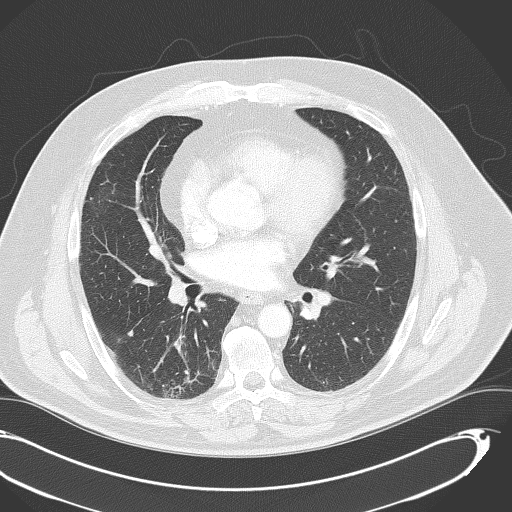
Slice 195/333 of a chest CT, counting up from the lowest; image width 397 mm, slice thickness 2.00 mm. Pulmonary nodule outlined by three of the four readers; box left=126, top=329, right=134, bottom=338 (the union of the readers' outlines on this slice); longest diameter on this slice 6.1–7.1 mm across the three outlines. Ratings across the readers, for the whole nodule: texture from 4/5 to 5/5 (solid) across the three readers; margin from 3/5 to 5/5 (circumscribed) across the three readers; sphericity 3/5 (ovoid) from all three readers; calcification absent, all three readers agreeing; internal structure soft tissue from all three readers; subtlety from 2/5 to 5/5 across the three readers; malignancy likelihood 2/5, all three readers agreeing. Scale key (1–5): texture non-solid→solid, margin indistinct→circumscribed, sphericity linear→round, subtlety extremely subtle→obvious, malignancy likelihood highly unlikely→highly suspicious of cancer. Box edges are in pixels from the top-left corner of the image.
Acquired at 120 kVp and reconstructed with the B70f kernel.